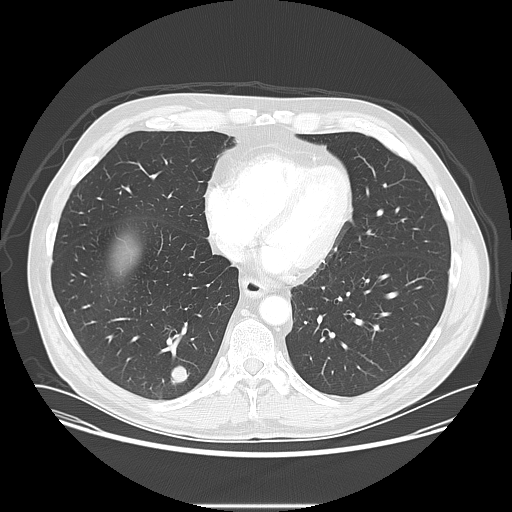
Axial slice 49 of 141 of a chest CT (slice 1 is the lowest), reconstructed with the LUNG kernel at 120 kVp; 2.50 mm slice thickness and 420 mm image width.
Pulmonary nodule, outlined by all four readers. Box on this slice left=171, top=365, right=190, bottom=384, the union of the readers' outlines on this slice; longest diameter on this slice 15.9 mm on average over the four outlines (14.8–16.6 mm). The readers' prevailing ratings and who disagreed, for the whole nodule: texture 5/5 (solid), all four readers agreeing; margin 5/5 (circumscribed) by three of four readers; the rest gave 4/5 (one); sphericity split among the readers: 3/5 (ovoid) (two), 4/5 (two); calcification absent from all four readers; internal structure soft tissue, all four readers agreeing; subtlety 5/5 by three of four readers; the rest gave 4/5 (one); malignancy likelihood split among the readers: 3/5 (two), 5/5 (two). Scale key (1–5): texture non-solid→solid, margin indistinct→circumscribed, sphericity linear→round, subtlety extremely subtle→obvious, malignancy likelihood highly unlikely→highly suspicious of cancer. Box edges are in pixels from the top-left corner of the image.